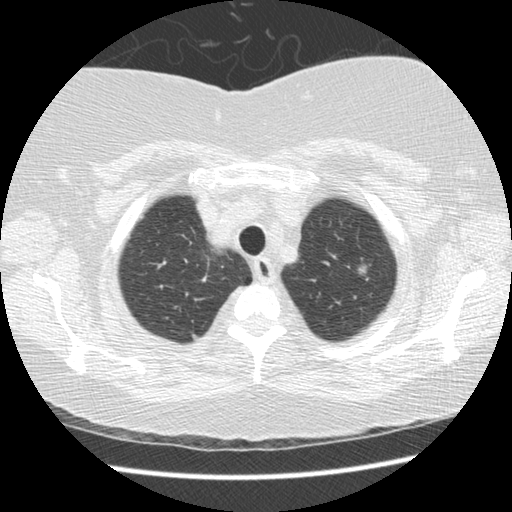
One axial slice (418 of 474, counting up from the lowest) of a chest CT acquired at 120 kVp with the STANDARD kernel; the image is 330 mm wide and the slice is 1.25 mm thick.
Pulmonary nodule, outlined by three of the four readers. Box on this slice left=356, top=263, right=368, bottom=276, the union of the readers' outlines on this slice; median longest diameter on this slice 8.5 mm (readers' outlines 7.2–9.2 mm). Median ratings and the readers' spread, for the whole nodule: texture 3/5 (part-solid) at the median of three readers, spread 1/5 (non-solid) to 5/5 (solid); median margin 3/5 (readers ranged 2/5 to 4/5); median sphericity 4/5 (readers ranged 4/5 to 5/5 (round)); calcification absent from all three readers; internal structure soft tissue, all three readers agreeing; subtlety 5/5 at the median of three readers, spread 4–5; malignancy likelihood 4/5 from all three readers. Scale key (1–5): texture non-solid→solid, margin indistinct→circumscribed, sphericity linear→round, subtlety extremely subtle→obvious, malignancy likelihood highly unlikely→highly suspicious of cancer. Box edges are in pixels from the top-left corner of the image.